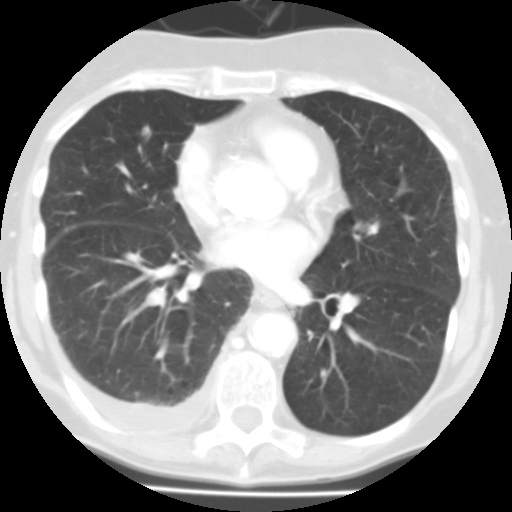
Axial chest CT slice 43 of 100 (counted from the lowest slice); 3.00 mm thick, image width 276 mm. No nodule 3 mm or larger was outlined here by any reader.
Scan settings: 135 kVp, FC01 reconstruction kernel.